Chest CT, axial plane, 120 kVp, kernel STANDARD. Slice 111/127 from the bottom of the scan; thickness 2.50 mm; image width 360 mm.
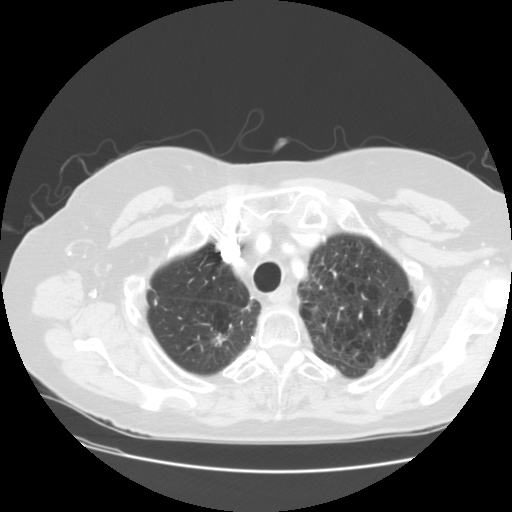
Pulmonary nodule, outlined by three of the four readers. Box on this slice left=211, top=331, right=227, bottom=347, the union of the readers' outlines on this slice; longest diameter on this slice 8.6–12.0 mm across the three outlines. Ratings across the readers, for the whole nodule: texture from 4/5 to 5/5 (solid) across the three readers; margin from 3/5 to 4/5 across the three readers; sphericity from 3/5 (ovoid) to 5/5 (round) across the three readers; calcification absent from all three readers; internal structure soft tissue, all three readers agreeing; subtlety from 4/5 to 5/5 across the three readers; malignancy likelihood from 2/5 to 4/5 across the three readers. Scale key (1–5): texture non-solid→solid, margin indistinct→circumscribed, sphericity linear→round, subtlety extremely subtle→obvious, malignancy likelihood highly unlikely→highly suspicious of cancer. Box edges are in pixels from the top-left corner of the image.